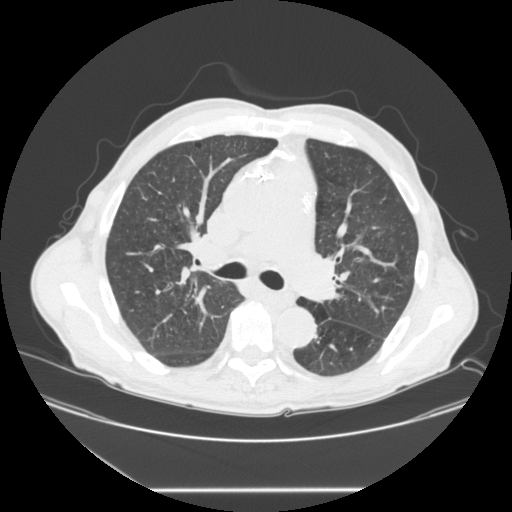
Axial chest CT slice 154 of 245 (counted from the lowest slice); tube voltage 120 kVp, convolution kernel STANDARD; slices 1.25 mm thick, image width 427 mm.
No nodule 3 mm or larger was outlined here by any reader.